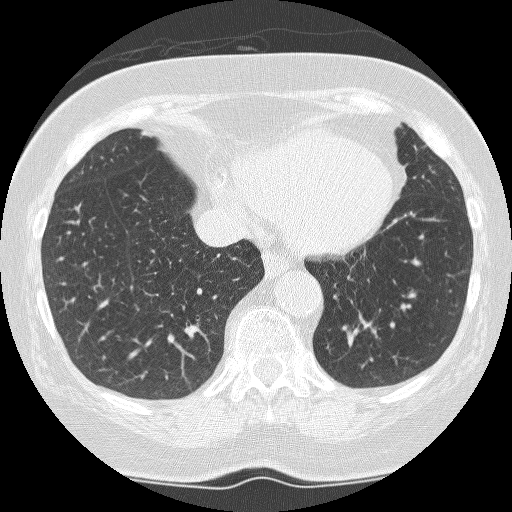
Slice 83/246 of a chest CT, counting up from the lowest; image width 290 mm, slice thickness 1.25 mm. Pulmonary nodule outlined by all four readers, one of them on this slice; box left=369, top=326, right=377, bottom=332 (the one reader's outline on this slice); longest diameter on this slice 4.9 mm. The readers' prevailing ratings and who disagreed, for the whole nodule: texture 5/5 (solid) from all four readers; margin split among the readers: 2/5 (two), 4/5 (two); sphericity 4/5 by two of four readers; the rest gave 2/5 (one), 3/5 (ovoid) (one); calcification absent from all four readers; internal structure soft tissue from all four readers; subtlety split among the readers: 4/5 (two), 5/5 (two); malignancy likelihood 5/5 by two of four readers; the rest gave 3/5 (one), 4/5 (one). Scale key (1–5): texture non-solid→solid, margin indistinct→circumscribed, sphericity linear→round, subtlety extremely subtle→obvious, malignancy likelihood highly unlikely→highly suspicious of cancer. Box edges are in pixels from the top-left corner of the image.
Tube voltage 120 kVp; convolution kernel BONE.